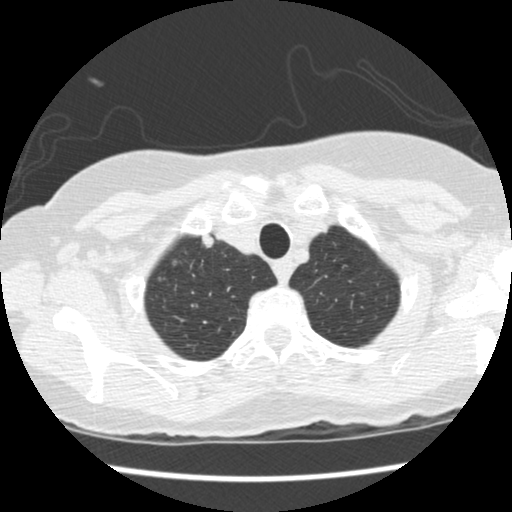
Axial chest CT slice 406 of 458 (counted from the lowest slice); tube voltage 120 kVp, convolution kernel STANDARD; slices 1.25 mm thick, image width 300 mm.
Pulmonary nodule at left=201, top=235, right=214, bottom=248 (box = the union of the readers' outlines on this slice), outlined by all four readers; longest diameter on this slice 8.5 mm on average over the four outlines (8.0–9.1 mm). Ratings, by the readers' most common answer with dissent counted, for the whole nodule: most readers (three of four) put texture at 5/5 (solid), others 4/5 (one); margin split among the readers: 4/5 (two), 5/5 (circumscribed) (two); sphericity 3/5 (ovoid) by two of four readers; the rest gave 4/5 (one), 5/5 (round) (one); calcification absent from all four readers; internal structure soft tissue, all four readers agreeing; subtlety split among the readers: 4/5 (two), 5/5 (two); malignancy likelihood 4/5 by two of four readers; the rest gave 2/5 (one), 3/5 (one). Scale key (1–5): texture non-solid→solid, margin indistinct→circumscribed, sphericity linear→round, subtlety extremely subtle→obvious, malignancy likelihood highly unlikely→highly suspicious of cancer. Box edges are in pixels from the top-left corner of the image.